Axial slice 192 of 328 of a chest CT (slice 1 is the lowest), reconstructed with the D kernel at 120 kVp; 2.00 mm slice thickness and 380 mm image width.
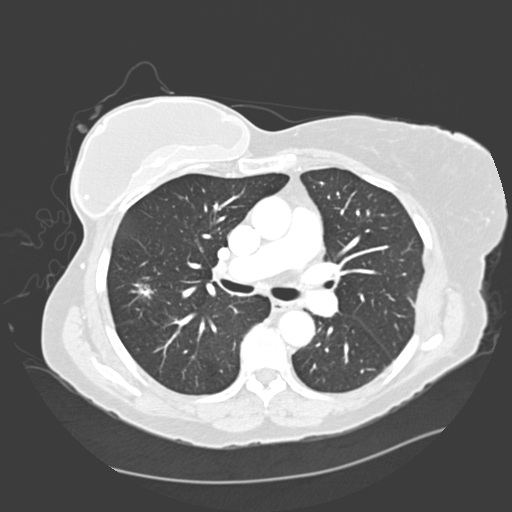
Pulmonary nodule at left=130, top=283, right=154, bottom=299 (box = the union of the readers' outlines on this slice), outlined by all four readers; median longest diameter on this slice 15.9 mm (readers' outlines 6.4–17.4 mm). Median ratings and the readers' spread, for the whole nodule: median texture 3.5/5 (readers ranged 3/5 (part-solid) to 5/5 (solid)); median margin 2.5/5 (readers ranged 2/5 to 4/5); median sphericity 3/5 (ovoid) (readers ranged 2/5 to 3/5 (ovoid)); calcification absent from all four readers; internal structure soft tissue from all four readers; subtlety 5/5 at the median of four readers, spread 4–5; median malignancy likelihood 4/5 (readers ranged 3–5). Scale key (1–5): texture non-solid→solid, margin indistinct→circumscribed, sphericity linear→round, subtlety extremely subtle→obvious, malignancy likelihood highly unlikely→highly suspicious of cancer. Box edges are in pixels from the top-left corner of the image.